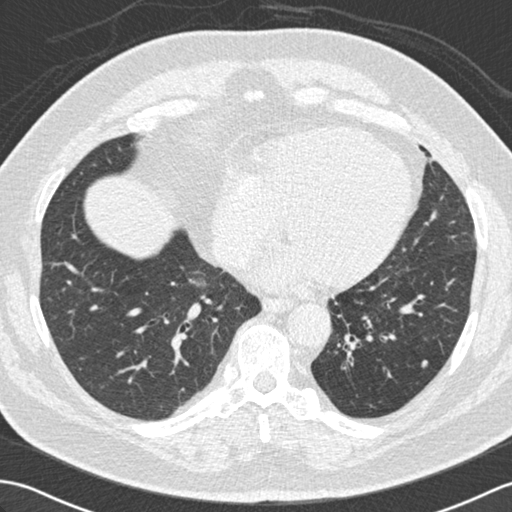
Slice 68/172 of a chest CT, counting up from the lowest; image width 350 mm, slice thickness 2.00 mm. Pulmonary nodule, outlined by all four readers. Box on this slice left=421, top=359, right=430, bottom=369, the union of the readers' outlines on this slice; median longest diameter on this slice 7.2 mm (readers' outlines 5.9–7.4 mm). Ratings, median across the readers with their spread, for the whole nodule: texture 5/5 (solid) at the median of four readers, spread 4/5 to 5/5 (solid); median margin 4.5/5 (readers ranged 4/5 to 5/5 (circumscribed)); sphericity 4/5 at the median of four readers, spread 3/5 (ovoid) to 5/5 (round); calcification absent, all four readers agreeing; internal structure soft tissue from all four readers; median subtlety 4.5/5 (readers ranged 2–5); median malignancy likelihood 2.5/5 (readers ranged 2–5). Scale key (1–5): texture non-solid→solid, margin indistinct→circumscribed, sphericity linear→round, subtlety extremely subtle→obvious, malignancy likelihood highly unlikely→highly suspicious of cancer. Box edges are in pixels from the top-left corner of the image.
Acquired at 120 kVp and reconstructed with the B30f kernel.